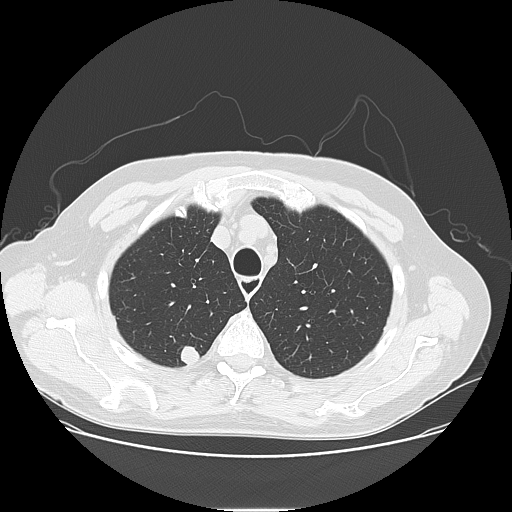
Axial chest CT slice 112 of 141 (counted from the lowest slice); tube voltage 120 kVp, convolution kernel LUNG; slices 2.50 mm thick, image width 390 mm.
Pulmonary nodule outlined by all four readers; box left=180, top=345, right=200, bottom=365 (the union of the readers' outlines on this slice); the four outlines give a longest diameter on this slice between 15.4 and 16.7 mm. The readers' ratings, as ranges where they differ, for the whole nodule: texture from 3/5 (part-solid) to 5/5 (solid) across the four readers; margin from 2/5 to 5/5 (circumscribed) across the four readers; sphericity from 3/5 (ovoid) to 5/5 (round) across the four readers; calcification absent from all four readers; internal structure soft tissue from all four readers; subtlety rated between 4 and 5 out of 5 by the four readers; malignancy likelihood rated between 3 and 5 out of 5 by the four readers. Scale key (1–5): texture non-solid→solid, margin indistinct→circumscribed, sphericity linear→round, subtlety extremely subtle→obvious, malignancy likelihood highly unlikely→highly suspicious of cancer. Box edges are in pixels from the top-left corner of the image.